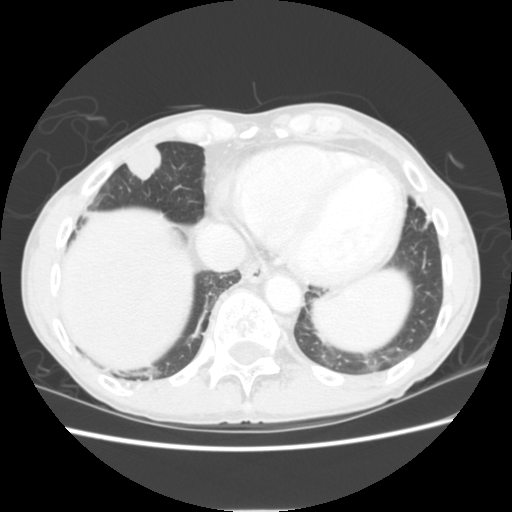
One axial slice (53 of 255, counting up from the lowest) of a chest CT acquired at 120 kVp with the STANDARD kernel; the image is 340 mm wide and the slice is 2.50 mm thick.
Pulmonary nodule outlined by all four readers; box left=125, top=145, right=161, bottom=181 (the union of the readers' outlines on this slice); the four outlines give a longest diameter on this slice between 23.8 and 25.3 mm. The readers' ratings, as ranges where they differ, for the whole nodule: texture 5/5 (solid), all four readers agreeing; margin from 4/5 to 5/5 (circumscribed) across the four readers; sphericity from 3/5 (ovoid) to 5/5 (round) across the four readers; calcification absent from all four readers; internal structure soft tissue from all four readers; subtlety 5/5 from all four readers; malignancy likelihood rated between 3 and 5 out of 5 by the four readers. Scale key (1–5): texture non-solid→solid, margin indistinct→circumscribed, sphericity linear→round, subtlety extremely subtle→obvious, malignancy likelihood highly unlikely→highly suspicious of cancer. Box edges are in pixels from the top-left corner of the image.